Chest CT, axial plane, 120 kVp, kernel STANDARD. Slice 167/256 from the bottom of the scan; thickness 1.25 mm; image width 400 mm.
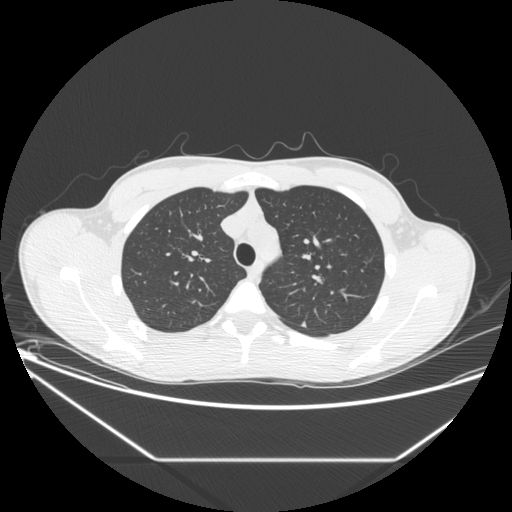
Pulmonary nodule outlined by one of the four readers; box left=301, top=321, right=307, bottom=327 (that reader's outline on this slice); longest diameter on this slice 5.6 mm. Ratings by that reader, for the whole nodule: texture 5/5 (solid); margin 5/5 (circumscribed); sphericity 4/5; calcification absent; internal structure soft tissue; subtlety 3/5; malignancy likelihood 2/5. Scale key (1–5): texture non-solid→solid, margin indistinct→circumscribed, sphericity linear→round, subtlety extremely subtle→obvious, malignancy likelihood highly unlikely→highly suspicious of cancer. Box edges are in pixels from the top-left corner of the image.